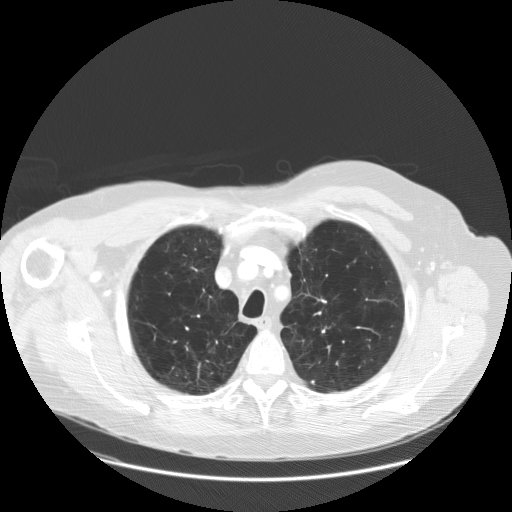
Axial slice 124 of 149 of a chest CT (slice 1 is the lowest), reconstructed with the STANDARD kernel at 120 kVp; 2.50 mm slice thickness and 420 mm image width.
Pulmonary nodule at left=311, top=380, right=315, bottom=384 (box = the union of the readers' outlines on this slice), outlined by two of the four readers; median longest diameter on this slice 3.7 mm (readers' outlines 3.7 mm). Median ratings and the readers' spread, for the whole nodule: texture 5/5 (solid) from both readers; margin 5/5 (circumscribed), both readers agreeing; sphericity 5/5 (round) from both readers; calcification solid calcification, both readers agreeing; internal structure soft tissue, both readers agreeing; median subtlety 3.5/5 (readers ranged 2–5); malignancy likelihood 1/5 from both readers. Scale key (1–5): texture non-solid→solid, margin indistinct→circumscribed, sphericity linear→round, subtlety extremely subtle→obvious, malignancy likelihood highly unlikely→highly suspicious of cancer. Box edges are in pixels from the top-left corner of the image.